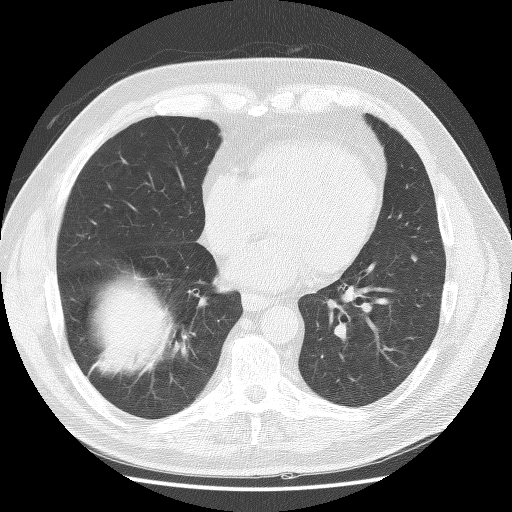
Axial chest CT slice 60 of 129 (counted from the lowest slice); tube voltage 140 kVp, convolution kernel BONE; slices 2.50 mm thick, image width 357 mm.
Pulmonary nodule, outlined by two of the four readers. Box on this slice left=412, top=254, right=417, bottom=262, the union of the readers' outlines on this slice; longest diameter on this slice 5.0–6.0 mm across the two outlines. The readers' ratings, as ranges where they differ, for the whole nodule: texture from 3/5 (part-solid) to 4/5 across the two readers; margin from 3/5 to 5/5 (circumscribed) across the two readers; sphericity 3/5 (ovoid) from both readers; calcification absent, both readers agreeing; internal structure soft tissue, both readers agreeing; subtlety rated between 2 and 3 out of 5 by the two readers; malignancy likelihood 1–2/5 (the readers disagree). Scale key (1–5): texture non-solid→solid, margin indistinct→circumscribed, sphericity linear→round, subtlety extremely subtle→obvious, malignancy likelihood highly unlikely→highly suspicious of cancer. Box edges are in pixels from the top-left corner of the image.